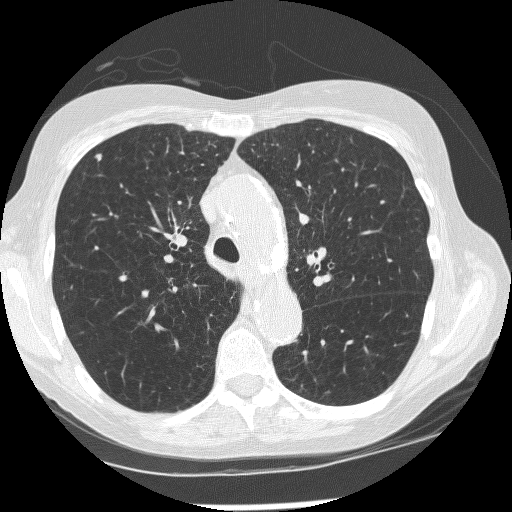
Axial chest CT slice 186 of 267 (counted from the lowest slice); 1.25 mm thick, image width 305 mm. Pulmonary nodule, outlined by three of the four readers. Box on this slice left=93, top=152, right=102, bottom=161, the union of the readers' outlines on this slice; median longest diameter on this slice 4.8 mm (readers' outlines 4.8–6.3 mm). Ratings, median across the readers with their spread, for the whole nodule: median texture 5/5 (solid) (readers ranged 4/5 to 5/5 (solid)); margin 4/5 at the median of three readers, spread 3/5 to 5/5 (circumscribed); sphericity 3/5 (ovoid) at the median of three readers, spread 3/5 (ovoid) to 4/5; calcification absent from all three readers; internal structure soft tissue, all three readers agreeing; subtlety 4/5 at the median of three readers, spread 2–5; median malignancy likelihood 3/5 (readers ranged 3–4). Scale key (1–5): texture non-solid→solid, margin indistinct→circumscribed, sphericity linear→round, subtlety extremely subtle→obvious, malignancy likelihood highly unlikely→highly suspicious of cancer. Box edges are in pixels from the top-left corner of the image.
Tube voltage 120 kVp; convolution kernel BONE.